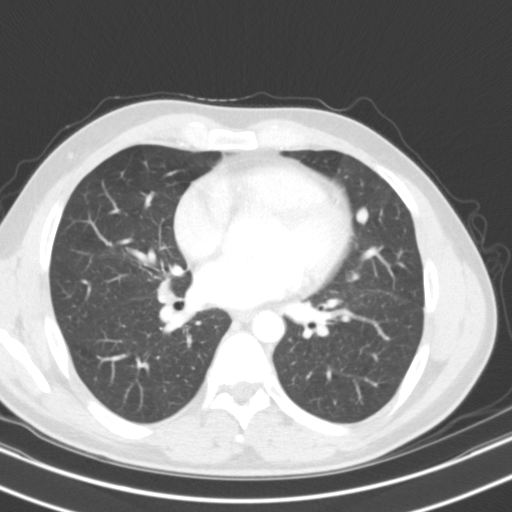
Axial chest CT slice 64 of 123 (counted from the lowest slice); 3.00 mm thick, image width 331 mm. Pulmonary nodule at left=355, top=207, right=369, bottom=225 (box = the union of the readers' outlines on this slice), outlined by all four readers; longest diameter on this slice 10.9 mm on average over the four outlines (10.5–11.8 mm). Ratings, by the readers' most common answer with dissent counted, for the whole nodule: texture 5/5 (solid), all four readers agreeing; margin split among the readers: 4/5 (two), 5/5 (circumscribed) (two); sphericity split among the readers: 3/5 (ovoid) (two), 5/5 (round) (two); calcification absent from all four readers; internal structure soft tissue, all four readers agreeing; subtlety 5/5 by three of four readers; the rest gave 4/5 (one); malignancy likelihood 4/5 by two of four readers; the rest gave 2/5 (one), 3/5 (one). Scale key (1–5): texture non-solid→solid, margin indistinct→circumscribed, sphericity linear→round, subtlety extremely subtle→obvious, malignancy likelihood highly unlikely→highly suspicious of cancer. Box edges are in pixels from the top-left corner of the image.
Acquired at 130 kVp and reconstructed with the B31s kernel.